Chest CT, axial plane, 140 kVp, kernel STANDARD. Slice 114/133 from the bottom of the scan; thickness 2.50 mm; image width 400 mm.
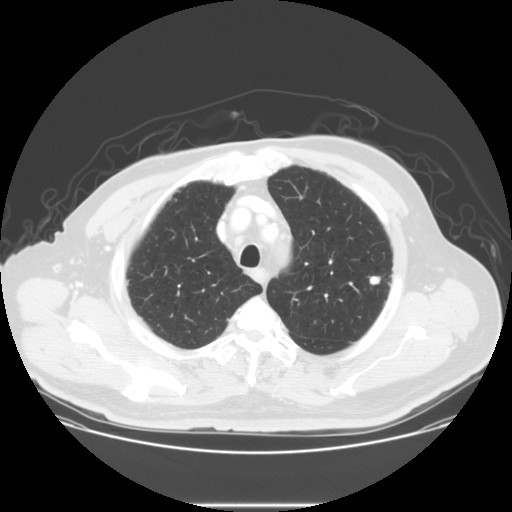
Pulmonary nodule, outlined by all four readers. Box on this slice left=369, top=275, right=382, bottom=286, the union of the readers' outlines on this slice; longest diameter on this slice 8.7–10.9 mm across the four outlines. The readers' ratings, as ranges where they differ, for the whole nodule: texture 5/5 (solid) from all four readers; margin from 4/5 to 5/5 (circumscribed) across the four readers; sphericity from 4/5 to 5/5 (round) across the four readers; calcification: solid calcification (three), central calcification (one); internal structure soft tissue, all four readers agreeing; subtlety rated between 4 and 5 out of 5 by the four readers; malignancy likelihood 1/5, all four readers agreeing. Scale key (1–5): texture non-solid→solid, margin indistinct→circumscribed, sphericity linear→round, subtlety extremely subtle→obvious, malignancy likelihood highly unlikely→highly suspicious of cancer. Box edges are in pixels from the top-left corner of the image.